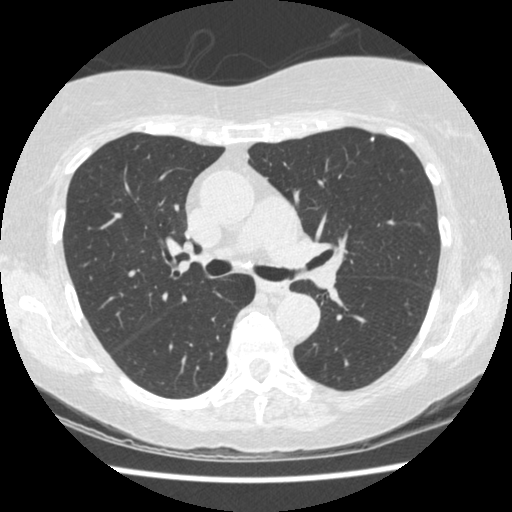
One axial slice (260 of 458, counting up from the lowest) of a chest CT acquired at 120 kVp with the STANDARD kernel; the image is 320 mm wide and the slice is 1.25 mm thick.
Pulmonary nodule, outlined by two of the four readers. Box on this slice left=370, top=136, right=375, bottom=142, the union of the readers' outlines on this slice; the two outlines give a longest diameter on this slice between 3.6 and 4.2 mm. Ratings across the readers, for the whole nodule: texture 5/5 (solid) from both readers; margin 5/5 (circumscribed) from both readers; sphericity from 4/5 to 5/5 (round) across the two readers; calcification solid calcification from both readers; internal structure soft tissue from both readers; subtlety from 4/5 to 5/5 across the two readers; malignancy likelihood 1/5, both readers agreeing. Scale key (1–5): texture non-solid→solid, margin indistinct→circumscribed, sphericity linear→round, subtlety extremely subtle→obvious, malignancy likelihood highly unlikely→highly suspicious of cancer. Box edges are in pixels from the top-left corner of the image.